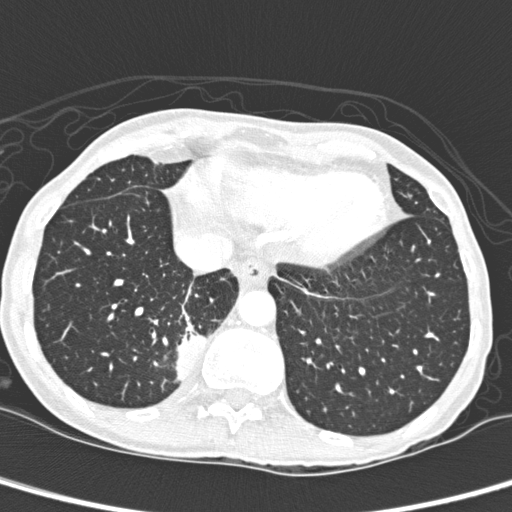
Chest CT, axial plane, 120 kVp, kernel D. Slice 62/280 from the bottom of the scan; thickness 1.00 mm; image width 289 mm.
Pulmonary nodule outlined by two of the four readers; box left=175, top=331, right=206, bottom=381 (the union of the readers' outlines on this slice); median longest diameter on this slice 29.0 mm (readers' outlines 28.1–29.8 mm). Median ratings and the readers' spread, for the whole nodule: texture 5/5 (solid) from both readers; margin 4/5 from both readers; sphericity 3/5 (ovoid) from both readers; calcification absent from both readers; internal structure soft tissue from both readers; subtlety 5/5, both readers agreeing; malignancy likelihood 2.5/5 at the median of two readers, spread 2–3. Scale key (1–5): texture non-solid→solid, margin indistinct→circumscribed, sphericity linear→round, subtlety extremely subtle→obvious, malignancy likelihood highly unlikely→highly suspicious of cancer. Box edges are in pixels from the top-left corner of the image.